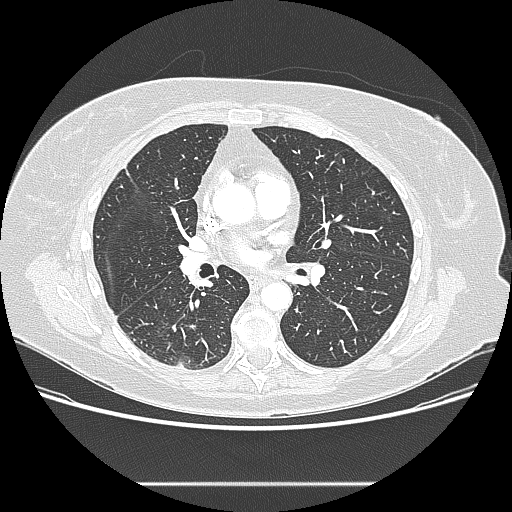
One axial slice (131 of 238, counting up from the lowest) of a chest CT acquired at 120 kVp with the LUNG kernel; the image is 380 mm wide and the slice is 1.25 mm thick.
Pulmonary nodule at left=175, top=362, right=184, bottom=368 (box = the union of the readers' outlines on this slice), outlined by all four readers, three of them on this slice; longest diameter on this slice 5.0–6.8 mm across the three outlines. Ratings across the readers, for the whole nodule: texture 5/5 (solid) from all four readers; margin from 4/5 to 5/5 (circumscribed) across the four readers; sphericity from 3/5 (ovoid) to 5/5 (round) across the four readers; calcification absent from all four readers; internal structure soft tissue from all four readers; subtlety rated between 3 and 5 out of 5 by the four readers; malignancy likelihood from 2/5 to 4/5 across the four readers. Scale key (1–5): texture non-solid→solid, margin indistinct→circumscribed, sphericity linear→round, subtlety extremely subtle→obvious, malignancy likelihood highly unlikely→highly suspicious of cancer. Box edges are in pixels from the top-left corner of the image.